Chest CT, axial plane, 120 kVp, kernel BONE. Slice 112/245 from the bottom of the scan; thickness 1.25 mm; image width 340 mm.
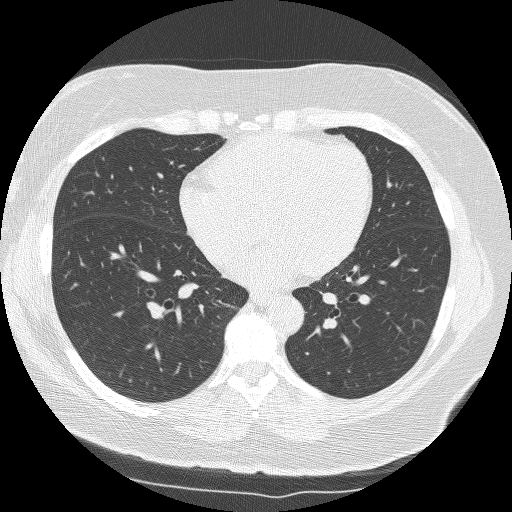
None of the four readers outlined a nodule of 3 mm or more on this slice.